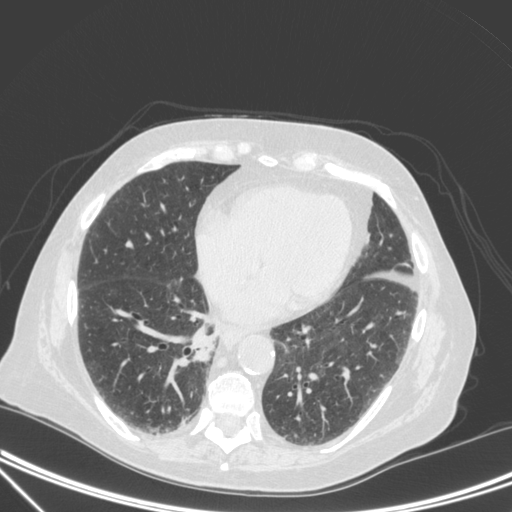
Slice 116/350 of a chest CT, counting up from the lowest; image width 371 mm, slice thickness 1.50 mm. Pulmonary nodule outlined by one of the four readers; box left=194, top=334, right=217, bottom=360 (that reader's outline on this slice); longest diameter on this slice 24.1 mm. That reader's ratings, for the whole nodule: texture 5/5 (solid); margin 3/5; sphericity 3/5 (ovoid); calcification absent; internal structure soft tissue; subtlety 5/5; malignancy likelihood 4/5. Scale key (1–5): texture non-solid→solid, margin indistinct→circumscribed, sphericity linear→round, subtlety extremely subtle→obvious, malignancy likelihood highly unlikely→highly suspicious of cancer. Box edges are in pixels from the top-left corner of the image.
Tube voltage 120 kVp; convolution kernel C.